One axial slice (325 of 481, counting up from the lowest) of a chest CT acquired at 120 kVp with the STANDARD kernel; the image is 340 mm wide and the slice is 1.25 mm thick.
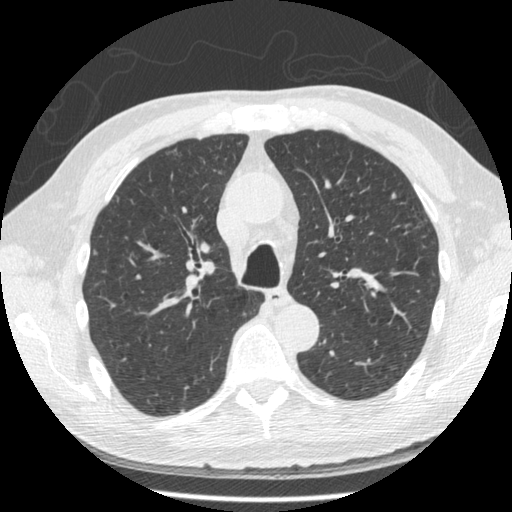
Pulmonary nodule, outlined by one of the four readers. Box on this slice left=390, top=192, right=396, bottom=201, that reader's outline on this slice; longest diameter on this slice 7.2 mm. That reader's ratings, for the whole nodule: texture 5/5 (solid); margin 5/5 (circumscribed); sphericity 4/5; calcification absent; internal structure soft tissue; subtlety 4/5; malignancy likelihood 3/5. Scale key (1–5): texture non-solid→solid, margin indistinct→circumscribed, sphericity linear→round, subtlety extremely subtle→obvious, malignancy likelihood highly unlikely→highly suspicious of cancer. Box edges are in pixels from the top-left corner of the image.